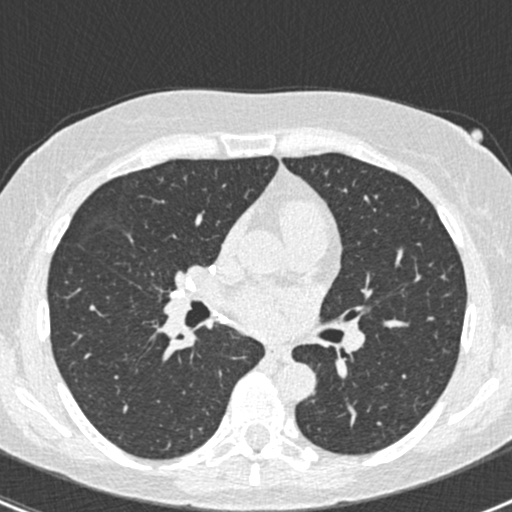
One axial slice (250 of 429, counting up from the lowest) of a chest CT acquired at 120 kVp with the B30f kernel; the image is 300 mm wide and the slice is 0.75 mm thick.
Pulmonary nodule, outlined three times (the source holds two more outlines, not used), two of them on this slice. Box on this slice left=131, top=240, right=132, bottom=242, the union of the readers' outlines on this slice; median longest diameter on this slice 1.1 mm (readers' outlines 0.8–1.3 mm). Median ratings and the readers' spread, for the whole nodule: texture 5/5 (solid) from all three readers; margin 5/5 (circumscribed) from all three readers; sphericity 3/5 (ovoid) at the median of three readers, spread 2/5 to 5/5 (round); calcification solid calcification, all three readers agreeing; internal structure soft tissue from all three readers; subtlety 4/5 at the median of three readers, spread 4–5; malignancy likelihood 1/5 from all three readers. Scale key (1–5): texture non-solid→solid, margin indistinct→circumscribed, sphericity linear→round, subtlety extremely subtle→obvious, malignancy likelihood highly unlikely→highly suspicious of cancer. Box edges are in pixels from the top-left corner of the image.